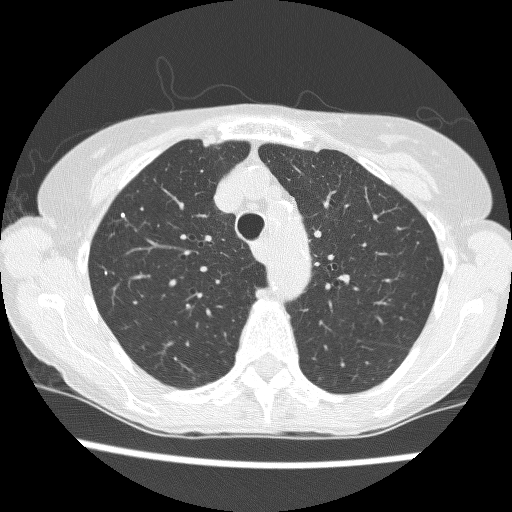
Axial slice 179 of 240 of a chest CT (slice 1 is the lowest), reconstructed with the BONE kernel at 120 kVp; 1.25 mm slice thickness and 290 mm image width.
Pulmonary nodule, outlined by one of the four readers. Box on this slice left=186, top=304, right=191, bottom=308, that reader's outline on this slice; longest diameter on this slice 3.6 mm. That reader's ratings, for the whole nodule: texture 5/5 (solid); margin 4/5; sphericity 4/5; calcification absent; internal structure soft tissue; subtlety 1/5; malignancy likelihood 3/5. Scale key (1–5): texture non-solid→solid, margin indistinct→circumscribed, sphericity linear→round, subtlety extremely subtle→obvious, malignancy likelihood highly unlikely→highly suspicious of cancer. Box edges are in pixels from the top-left corner of the image.